Chest CT, axial plane, 130 kVp, kernel B20s. Slice 144/331 from the bottom of the scan; thickness 1.25 mm; image width 254 mm.
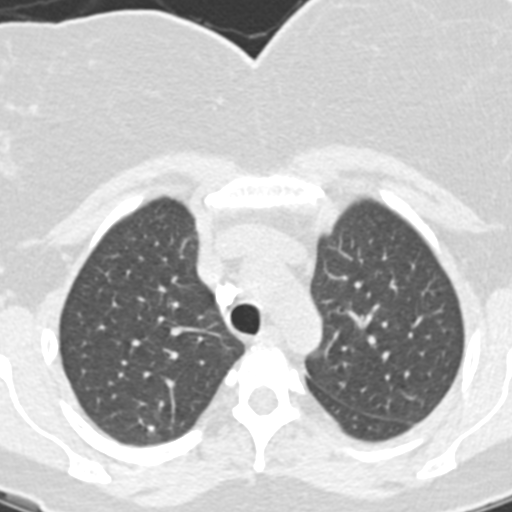
Pulmonary nodule outlined by all four readers, three of them on this slice; box left=147, top=425, right=155, bottom=432 (the union of the readers' outlines on this slice); the three outlines give a longest diameter on this slice between 2.9 and 4.6 mm. Ratings across the readers, for the whole nodule: texture 5/5 (solid), all four readers agreeing; margin 5/5 (circumscribed), all four readers agreeing; sphericity from 4/5 to 5/5 (round) across the four readers; calcification: solid calcification (three), central calcification (one); internal structure soft tissue, all four readers agreeing; subtlety rated between 4 and 5 out of 5 by the four readers; malignancy likelihood 1/5 from all four readers. Scale key (1–5): texture non-solid→solid, margin indistinct→circumscribed, sphericity linear→round, subtlety extremely subtle→obvious, malignancy likelihood highly unlikely→highly suspicious of cancer. Box edges are in pixels from the top-left corner of the image.